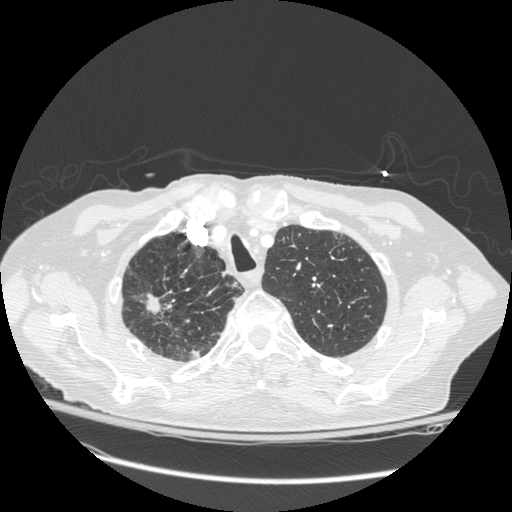
Chest CT, axial plane, 120 kVp, kernel STANDARD. Slice 225/272 from the bottom of the scan; thickness 1.25 mm; image width 380 mm.
Pulmonary nodule at left=146, top=293, right=161, bottom=315 (box = the union of the readers' outlines on this slice), outlined by all four readers; the four outlines give a longest diameter on this slice between 11.6 and 17.4 mm. The readers' ratings, as ranges where they differ, for the whole nodule: texture 5/5 (solid) from all four readers; margin from 3/5 to 5/5 (circumscribed) across the four readers; sphericity from 3/5 (ovoid) to 4/5 across the four readers; calcification absent from all four readers; internal structure soft tissue, all four readers agreeing; subtlety 5/5 from all four readers; malignancy likelihood 4–5/5 (the readers disagree). Scale key (1–5): texture non-solid→solid, margin indistinct→circumscribed, sphericity linear→round, subtlety extremely subtle→obvious, malignancy likelihood highly unlikely→highly suspicious of cancer. Box edges are in pixels from the top-left corner of the image.